Axial slice 195 of 315 of a chest CT (slice 1 is the lowest), reconstructed with the B kernel at 120 kVp; 2.00 mm slice thickness and 425 mm image width.
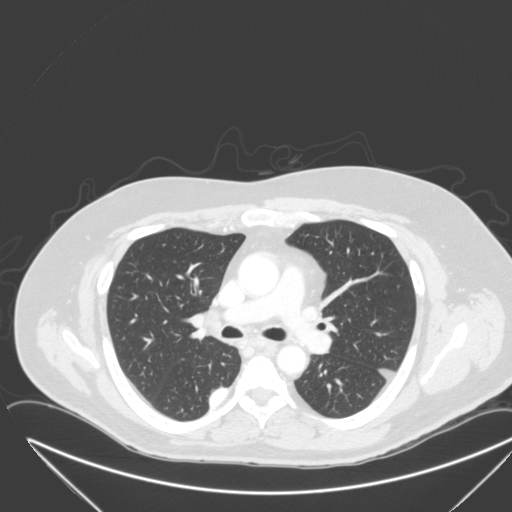
Pulmonary nodule, outlined by one of the four readers. Box on this slice left=210, top=387, right=227, bottom=408, that reader's outline on this slice; longest diameter on this slice 20.6 mm. That reader's ratings, for the whole nodule: texture 5/5 (solid); margin 4/5; sphericity 2/5; calcification absent; internal structure soft tissue; subtlety 5/5; malignancy likelihood 4/5. Scale key (1–5): texture non-solid→solid, margin indistinct→circumscribed, sphericity linear→round, subtlety extremely subtle→obvious, malignancy likelihood highly unlikely→highly suspicious of cancer. Box edges are in pixels from the top-left corner of the image.